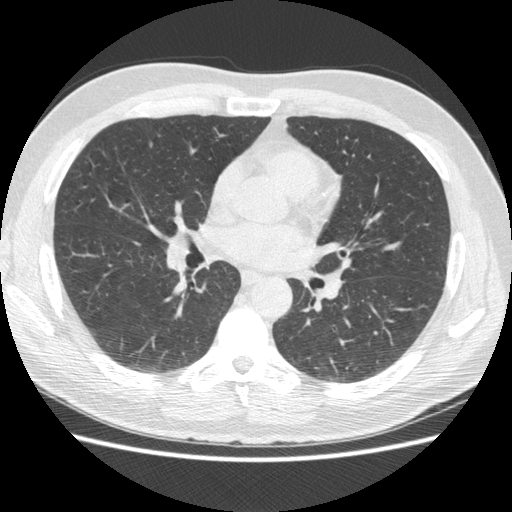
One axial slice (261 of 477, counting up from the lowest) of a chest CT acquired at 120 kVp with the STANDARD kernel; the image is 360 mm wide and the slice is 1.25 mm thick.
Pulmonary nodule at left=147, top=139, right=154, bottom=149 (box = the union of the readers' outlines on this slice), outlined by three of the four readers; median longest diameter on this slice 4.5 mm (readers' outlines 3.8–7.6 mm). Median ratings and the readers' spread, for the whole nodule: texture 5/5 (solid) from all three readers; median margin 4/5 (readers ranged 4/5 to 5/5 (circumscribed)); sphericity 4/5 at the median of three readers, spread 2/5 to 5/5 (round); calcification absent from all three readers; internal structure soft tissue, all three readers agreeing; subtlety 4/5 at the median of three readers, spread 3–5; malignancy likelihood 3/5 at the median of three readers, spread 2–3. Scale key (1–5): texture non-solid→solid, margin indistinct→circumscribed, sphericity linear→round, subtlety extremely subtle→obvious, malignancy likelihood highly unlikely→highly suspicious of cancer. Box edges are in pixels from the top-left corner of the image.